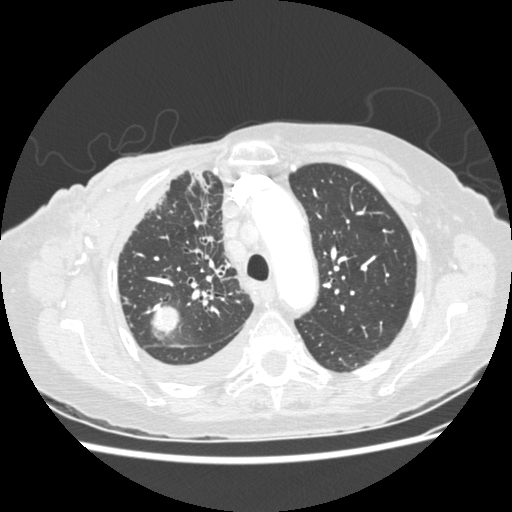
Axial slice 191 of 238 of a chest CT (slice 1 is the lowest), reconstructed with the STANDARD kernel at 120 kVp; 1.25 mm slice thickness and 340 mm image width.
Pulmonary nodule, outlined by two of the four readers. Box on this slice left=150, top=305, right=180, bottom=334, the union of the readers' outlines on this slice; the two outlines give a longest diameter on this slice between 18.7 and 21.2 mm. The readers' ratings, as ranges where they differ, for the whole nodule: texture 5/5 (solid) from both readers; margin from 4/5 to 5/5 (circumscribed) across the two readers; sphericity 4/5 from both readers; calcification absent from both readers; internal structure soft tissue from both readers; subtlety 5/5 from both readers; malignancy likelihood rated between 3 and 5 out of 5 by the two readers. Scale key (1–5): texture non-solid→solid, margin indistinct→circumscribed, sphericity linear→round, subtlety extremely subtle→obvious, malignancy likelihood highly unlikely→highly suspicious of cancer. Box edges are in pixels from the top-left corner of the image.